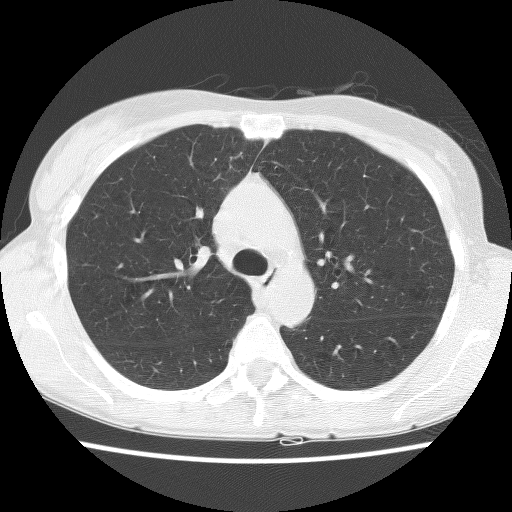
One axial slice (87 of 123, counting up from the lowest) of a chest CT acquired at 140 kVp with the BONE kernel; the image is 300 mm wide and the slice is 2.50 mm thick.
This slice carries no reader outline of a nodule 3 mm or larger.